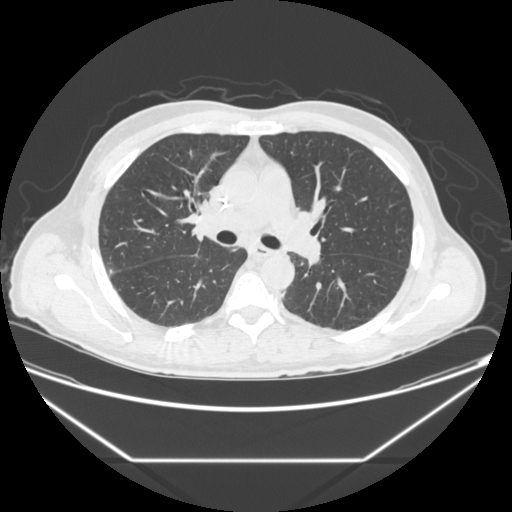
Axial chest CT slice 136 of 251 (counted from the lowest slice); tube voltage 120 kVp, convolution kernel STANDARD; slices 1.25 mm thick, image width 414 mm.
Pulmonary nodule outlined by three of the four readers, two of them on this slice; box left=281, top=292, right=285, bottom=298 (the union of the readers' outlines on this slice); median longest diameter on this slice 4.7 mm (readers' outlines 4.4–5.1 mm). Ratings, median across the readers with their spread, for the whole nodule: texture 5/5 (solid) from all three readers; margin 4/5 at the median of three readers, spread 4/5 to 5/5 (circumscribed); median sphericity 4/5 (readers ranged 3/5 (ovoid) to 5/5 (round)); calcification absent from all three readers; internal structure soft tissue, all three readers agreeing; median subtlety 2/5 (readers ranged 1–5); median malignancy likelihood 3/5 (readers ranged 2–3). Scale key (1–5): texture non-solid→solid, margin indistinct→circumscribed, sphericity linear→round, subtlety extremely subtle→obvious, malignancy likelihood highly unlikely→highly suspicious of cancer. Box edges are in pixels from the top-left corner of the image.